Axial chest CT slice 61 of 290 (counted from the lowest slice); tube voltage 120 kVp, convolution kernel D; slices 1.00 mm thick, image width 339 mm.
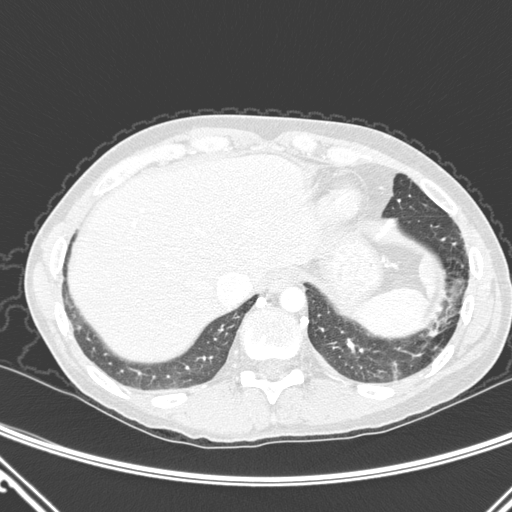
Pulmonary nodule, outlined by two of the four readers. Box on this slice left=427, top=329, right=438, bottom=337, the union of the readers' outlines on this slice; the two outlines give a longest diameter on this slice between 6.6 and 8.1 mm. The readers' ratings, as ranges where they differ, for the whole nodule: texture 5/5 (solid) from both readers; margin from 1/5 (indistinct) to 2/5 across the two readers; sphericity from 3/5 (ovoid) to 4/5 across the two readers; calcification absent from both readers; internal structure soft tissue from both readers; subtlety 4/5, both readers agreeing; malignancy likelihood from 3/5 to 4/5 across the two readers. Scale key (1–5): texture non-solid→solid, margin indistinct→circumscribed, sphericity linear→round, subtlety extremely subtle→obvious, malignancy likelihood highly unlikely→highly suspicious of cancer. Box edges are in pixels from the top-left corner of the image.